Chest CT, axial plane, 120 kVp, kernel STANDARD. Slice 198/305 from the bottom of the scan; thickness 1.25 mm; image width 375 mm.
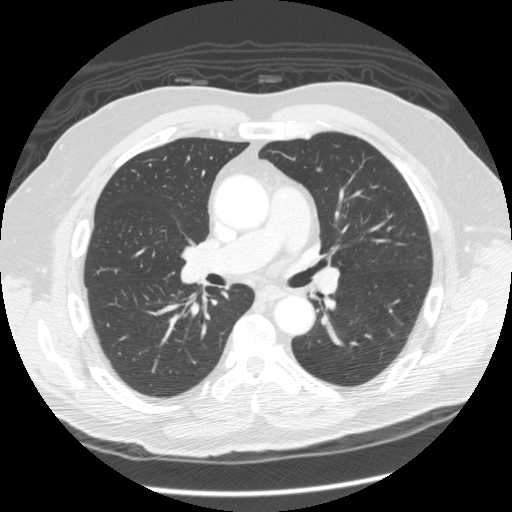
No nodule 3 mm or larger was outlined here by any reader.